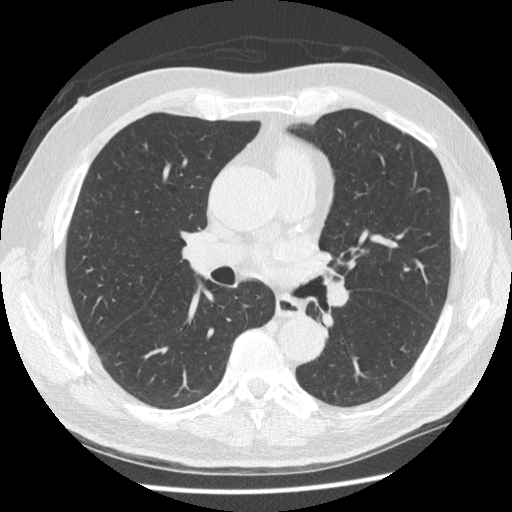
One axial slice (293 of 519, counting up from the lowest) of a chest CT acquired at 120 kVp with the STANDARD kernel; the image is 360 mm wide and the slice is 1.25 mm thick.
Pulmonary nodule outlined by all four readers; box left=395, top=143, right=401, bottom=150 (the union of the readers' outlines on this slice); median longest diameter on this slice 4.0 mm (readers' outlines 3.1–4.7 mm). Ratings, median across the readers with their spread, for the whole nodule: texture 5/5 (solid), all four readers agreeing; margin 4.5/5 at the median of four readers, spread 4/5 to 5/5 (circumscribed); sphericity 3.5/5 at the median of four readers, spread 2/5 to 5/5 (round); calcification: absent (three), solid calcification (one); internal structure soft tissue, all four readers agreeing; subtlety 3/5 at the median of four readers, spread 2–4; malignancy likelihood 2/5 at the median of four readers, spread 1–4. Scale key (1–5): texture non-solid→solid, margin indistinct→circumscribed, sphericity linear→round, subtlety extremely subtle→obvious, malignancy likelihood highly unlikely→highly suspicious of cancer. Box edges are in pixels from the top-left corner of the image.